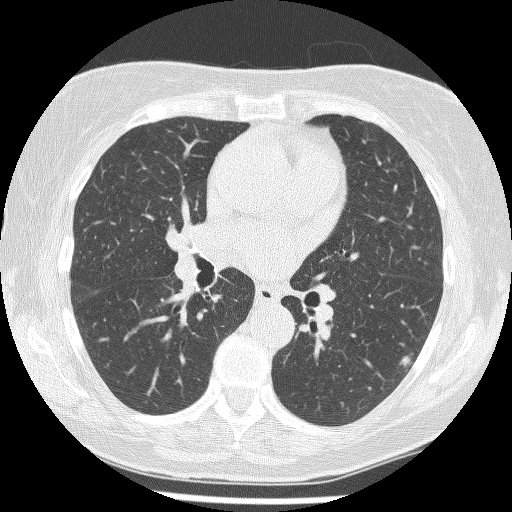
Slice 137/241 of a chest CT, counting up from the lowest; image width 302 mm, slice thickness 1.25 mm. Pulmonary nodule at left=398, top=352, right=413, bottom=369 (box = the union of the readers' outlines on this slice), outlined by all four readers; median longest diameter on this slice 8.7 mm (readers' outlines 6.7–11.7 mm). Median ratings and the readers' spread, for the whole nodule: median texture 4/5 (readers ranged 4/5 to 5/5 (solid)); margin 2/5 at the median of four readers, spread 1/5 (indistinct) to 3/5; sphericity 3.5/5 at the median of four readers, spread 3/5 (ovoid) to 5/5 (round); calcification absent from all four readers; internal structure soft tissue, all four readers agreeing; median subtlety 4/5 (readers ranged 4–5); median malignancy likelihood 4/5 (readers ranged 3–5). Scale key (1–5): texture non-solid→solid, margin indistinct→circumscribed, sphericity linear→round, subtlety extremely subtle→obvious, malignancy likelihood highly unlikely→highly suspicious of cancer. Box edges are in pixels from the top-left corner of the image.
Scan settings: 120 kVp, BONE reconstruction kernel.